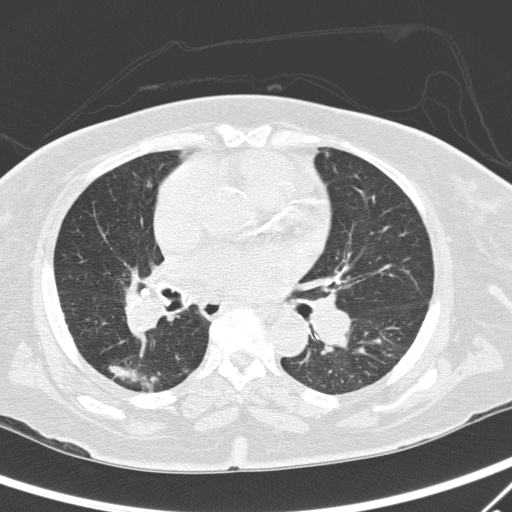
Axial slice 160 of 295 of a chest CT (slice 1 is the lowest), reconstructed with the D kernel at 120 kVp; 2.00 mm slice thickness and 349 mm image width.
Pulmonary nodule, outlined by one of the four readers. Box on this slice left=108, top=361, right=161, bottom=391, that reader's outline on this slice; longest diameter on this slice 38.2 mm. Ratings by that reader, for the whole nodule: texture 4/5; margin 1/5 (indistinct); sphericity 3/5 (ovoid); calcification absent; internal structure soft tissue; subtlety 5/5; malignancy likelihood 5/5. Scale key (1–5): texture non-solid→solid, margin indistinct→circumscribed, sphericity linear→round, subtlety extremely subtle→obvious, malignancy likelihood highly unlikely→highly suspicious of cancer. Box edges are in pixels from the top-left corner of the image.